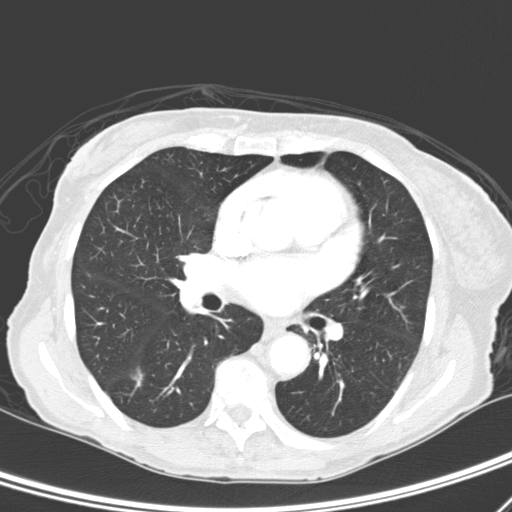
Chest CT, axial plane, 120 kVp, kernel D. Slice 155/276 from the bottom of the scan; thickness 2.00 mm; image width 316 mm.
Pulmonary nodule outlined by two of the four readers; box left=130, top=367, right=141, bottom=381 (the union of the readers' outlines on this slice); median longest diameter on this slice 9.0 mm (readers' outlines 8.6–9.4 mm). Median ratings and the readers' spread, for the whole nodule: median texture 2.5/5 (readers ranged 2/5 to 3/5 (part-solid)); median margin 1.5/5 (readers ranged 1/5 (indistinct) to 2/5); sphericity 2.5/5 at the median of two readers, spread 2/5 to 3/5 (ovoid); calcification absent, both readers agreeing; internal structure soft tissue from both readers; median subtlety 4.5/5 (readers ranged 4–5); malignancy likelihood 3/5 from both readers. Scale key (1–5): texture non-solid→solid, margin indistinct→circumscribed, sphericity linear→round, subtlety extremely subtle→obvious, malignancy likelihood highly unlikely→highly suspicious of cancer. Box edges are in pixels from the top-left corner of the image.